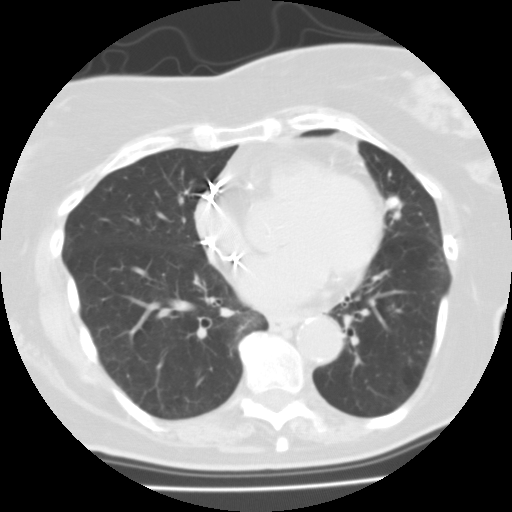
Axial slice 60 of 122 of a chest CT (slice 1 is the lowest), reconstructed with the FC01 kernel at 135 kVp; 3.00 mm slice thickness and 300 mm image width.
Pulmonary nodule outlined by one of the four readers; box left=393, top=210, right=401, bottom=219 (that reader's outline on this slice); longest diameter on this slice 6.7 mm. That reader's ratings, for the whole nodule: texture 5/5 (solid); margin 3/5; sphericity 4/5; calcification absent; internal structure soft tissue; subtlety 3/5; malignancy likelihood 2/5. Scale key (1–5): texture non-solid→solid, margin indistinct→circumscribed, sphericity linear→round, subtlety extremely subtle→obvious, malignancy likelihood highly unlikely→highly suspicious of cancer. Box edges are in pixels from the top-left corner of the image.